Axial slice 113 of 176 of a chest CT (slice 1 is the lowest), reconstructed with the B30f kernel at 120 kVp; 2.00 mm slice thickness and 380 mm image width.
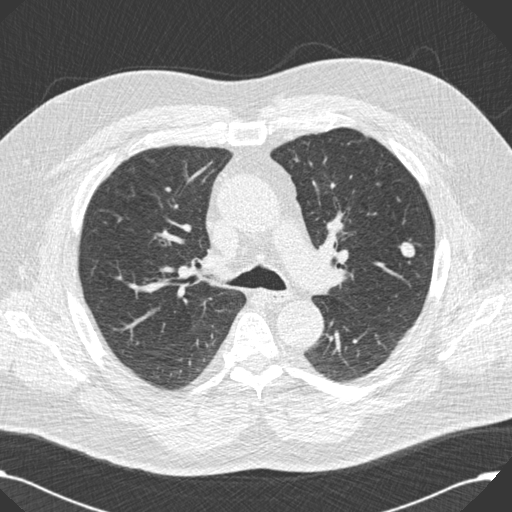
Pulmonary nodule outlined by all four readers; box left=399, top=241, right=416, bottom=258 (the union of the readers' outlines on this slice); median longest diameter on this slice 14.3 mm (readers' outlines 13.7–15.8 mm). Median ratings and the readers' spread, for the whole nodule: texture 5/5 (solid) from all four readers; margin 5/5 (circumscribed) at the median of four readers, spread 4/5 to 5/5 (circumscribed); median sphericity 4/5 (readers ranged 4/5 to 5/5 (round)); calcification split among the readers: absent (two), non-central calcification (two); internal structure soft tissue from all four readers; median subtlety 5/5 (readers ranged 3–5); malignancy likelihood 2.5/5 at the median of four readers, spread 2–4. Scale key (1–5): texture non-solid→solid, margin indistinct→circumscribed, sphericity linear→round, subtlety extremely subtle→obvious, malignancy likelihood highly unlikely→highly suspicious of cancer. Box edges are in pixels from the top-left corner of the image.